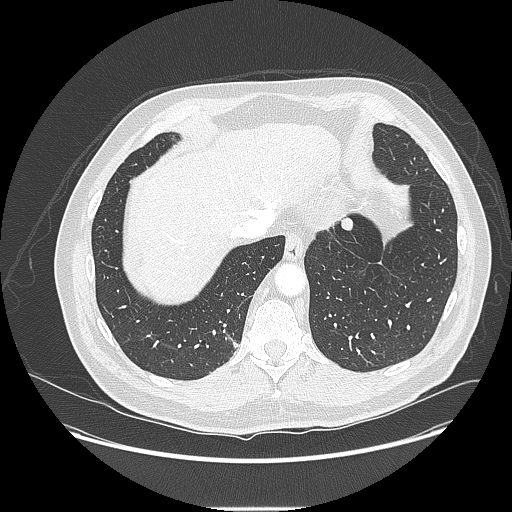
Axial chest CT slice 31 of 214 (counted from the lowest slice); tube voltage 120 kVp, convolution kernel LUNG; slices 1.25 mm thick, image width 420 mm.
Pulmonary nodule, outlined by all four readers. Box on this slice left=340, top=217, right=354, bottom=231, the union of the readers' outlines on this slice; longest diameter on this slice 11.8 mm on average over the four outlines (11.4–12.2 mm). Ratings, by the readers' most common answer with dissent counted, for the whole nodule: texture 5/5 (solid), all four readers agreeing; most readers (three of four) put margin at 5/5 (circumscribed), others 4/5 (one); sphericity 5/5 (round) by two of four readers; the rest gave 3/5 (ovoid) (one), 4/5 (one); calcification absent, all four readers agreeing; internal structure soft tissue, all four readers agreeing; subtlety 5/5 by two of four readers; the rest gave 3/5 (one), 4/5 (one); malignancy likelihood 4/5 by two of four readers; the rest gave 2/5 (one), 3/5 (one). Scale key (1–5): texture non-solid→solid, margin indistinct→circumscribed, sphericity linear→round, subtlety extremely subtle→obvious, malignancy likelihood highly unlikely→highly suspicious of cancer. Box edges are in pixels from the top-left corner of the image.